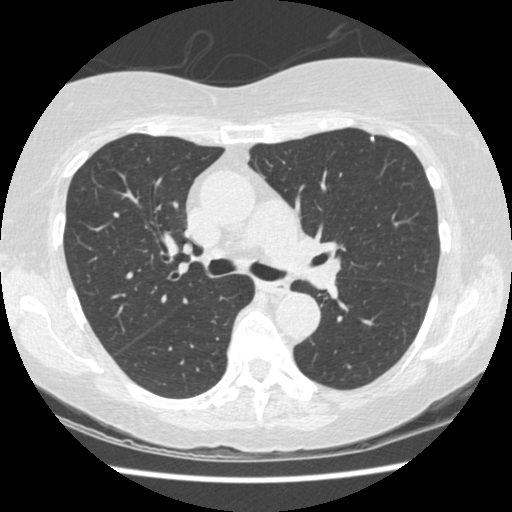
Slice 263/458 of a chest CT, counting up from the lowest; image width 320 mm, slice thickness 1.25 mm. Pulmonary nodule at left=369, top=136, right=375, bottom=141 (box = the union of the readers' outlines on this slice), outlined by two of the four readers; longest diameter on this slice 4.3 mm on average over the two outlines (4.0–4.5 mm). The readers' prevailing ratings and who disagreed, for the whole nodule: texture 5/5 (solid) from both readers; margin 5/5 (circumscribed) from both readers; sphericity split among the readers: 4/5 (one), 5/5 (round) (one); calcification solid calcification from both readers; internal structure soft tissue from both readers; subtlety split among the readers: 4/5 (one), 5/5 (one); malignancy likelihood 1/5, both readers agreeing. Scale key (1–5): texture non-solid→solid, margin indistinct→circumscribed, sphericity linear→round, subtlety extremely subtle→obvious, malignancy likelihood highly unlikely→highly suspicious of cancer. Box edges are in pixels from the top-left corner of the image.
Tube voltage 120 kVp; convolution kernel STANDARD.